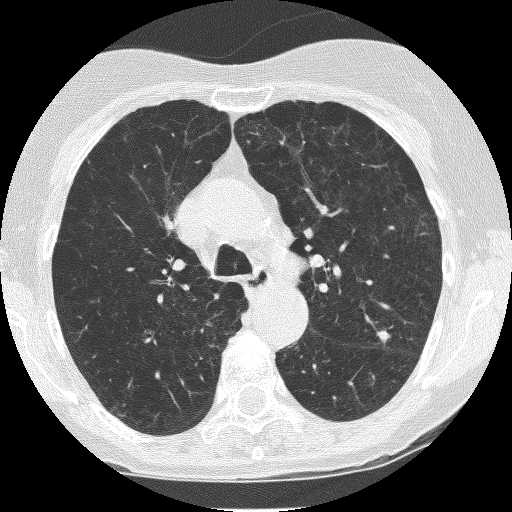
Slice 161/235 of a chest CT, counting up from the lowest; image width 275 mm, slice thickness 1.25 mm. Pulmonary nodule at left=376, top=330, right=391, bottom=344 (box = the union of the readers' outlines on this slice), outlined by all four readers; longest diameter on this slice 7.8 mm on average over the four outlines (6.5–8.7 mm). Ratings, by the readers' most common answer with dissent counted, for the whole nodule: most readers (three of four) put texture at 5/5 (solid), others 4/5 (one); margin 4/5 by two of four readers; the rest gave 3/5 (one), 5/5 (circumscribed) (one); sphericity 4/5 by three of four readers; the rest gave 3/5 (ovoid) (one); calcification absent from all four readers; internal structure soft tissue, all four readers agreeing; subtlety split among the readers: 4/5 (two), 5/5 (two); malignancy likelihood 3/5 by two of four readers; the rest gave 2/5 (one), 4/5 (one). Scale key (1–5): texture non-solid→solid, margin indistinct→circumscribed, sphericity linear→round, subtlety extremely subtle→obvious, malignancy likelihood highly unlikely→highly suspicious of cancer. Box edges are in pixels from the top-left corner of the image.
Scan settings: 120 kVp, BONE reconstruction kernel.